Axial slice 62 of 115 of a chest CT (slice 1 is the lowest), reconstructed with the FC01 kernel at 135 kVp; 3.00 mm slice thickness and 369 mm image width.
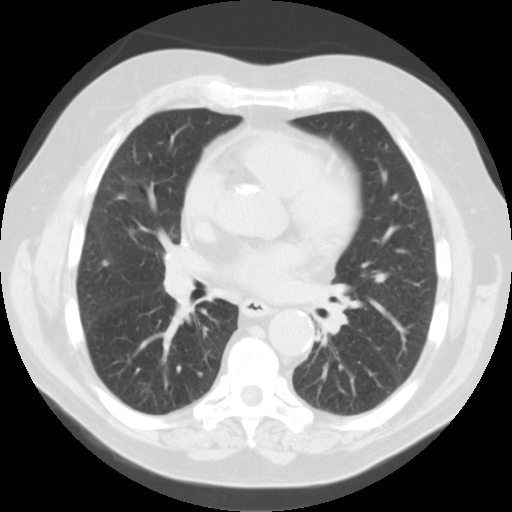
Pulmonary nodule outlined by three of the four readers; box left=101, top=259, right=109, bottom=267 (the union of the readers' outlines on this slice); longest diameter on this slice 5.2–5.9 mm across the three outlines. The readers' ratings, as ranges where they differ, for the whole nodule: texture from 3/5 (part-solid) to 5/5 (solid) across the three readers; margin from 3/5 to 4/5 across the three readers; sphericity from 3/5 (ovoid) to 5/5 (round) across the three readers; calcification absent, all three readers agreeing; internal structure soft tissue from all three readers; subtlety from 3/5 to 5/5 across the three readers; malignancy likelihood from 2/5 to 3/5 across the three readers. Scale key (1–5): texture non-solid→solid, margin indistinct→circumscribed, sphericity linear→round, subtlety extremely subtle→obvious, malignancy likelihood highly unlikely→highly suspicious of cancer. Box edges are in pixels from the top-left corner of the image.